Chest CT, axial plane, 120 kVp, kernel STANDARD. Slice 376/481 from the bottom of the scan; thickness 1.25 mm; image width 380 mm.
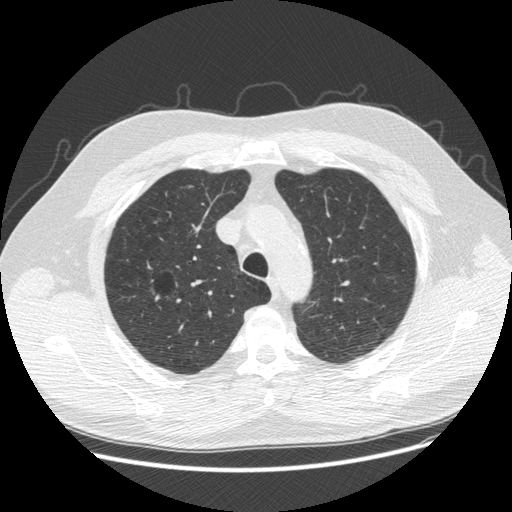
Pulmonary nodule, outlined by two of the four readers, one of them on this slice. Box on this slice left=165, top=191, right=168, bottom=197, the one reader's outline on this slice; longest diameter on this slice 4.5 mm. Ratings across the readers, for the whole nodule: texture from 3/5 (part-solid) to 4/5 across the two readers; margin from 2/5 to 4/5 across the two readers; sphericity from 2/5 to 3/5 (ovoid) across the two readers; calcification absent, both readers agreeing; internal structure soft tissue from both readers; subtlety 1–3/5 (the readers disagree); malignancy likelihood 2–4/5 (the readers disagree). Scale key (1–5): texture non-solid→solid, margin indistinct→circumscribed, sphericity linear→round, subtlety extremely subtle→obvious, malignancy likelihood highly unlikely→highly suspicious of cancer. Box edges are in pixels from the top-left corner of the image.